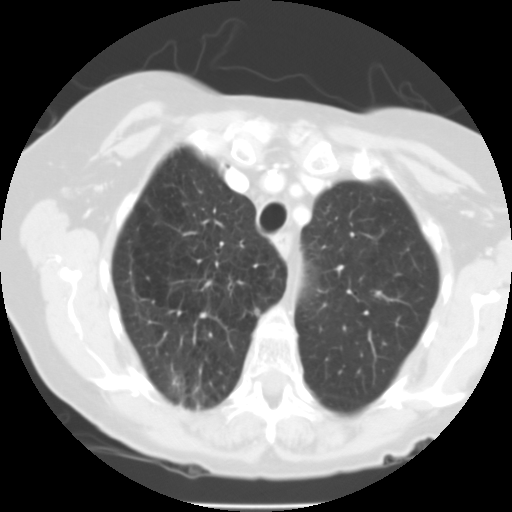
One axial slice (79 of 101, counting up from the lowest) of a chest CT acquired at 135 kVp with the FC01 kernel; the image is 286 mm wide and the slice is 3.00 mm thick.
Pulmonary nodule at left=253, top=307, right=262, bottom=318 (box = the union of the readers' outlines on this slice), outlined by three of the four readers; longest diameter on this slice 5.1 mm on average over the three outlines (3.5–6.0 mm). Ratings, by the readers' most common answer with dissent counted, for the whole nodule: texture 3/5 (part-solid) by two of three readers; the rest gave 5/5 (solid) (one); margin split among the readers: 2/5 (one), 3/5 (one), 4/5 (one); sphericity 4/5 by two of three readers; the rest gave 3/5 (ovoid) (one); calcification absent from all three readers; internal structure soft tissue from all three readers; subtlety 2/5 by two of three readers; the rest gave 4/5 (one); malignancy likelihood 3/5 from all three readers. Scale key (1–5): texture non-solid→solid, margin indistinct→circumscribed, sphericity linear→round, subtlety extremely subtle→obvious, malignancy likelihood highly unlikely→highly suspicious of cancer. Box edges are in pixels from the top-left corner of the image.